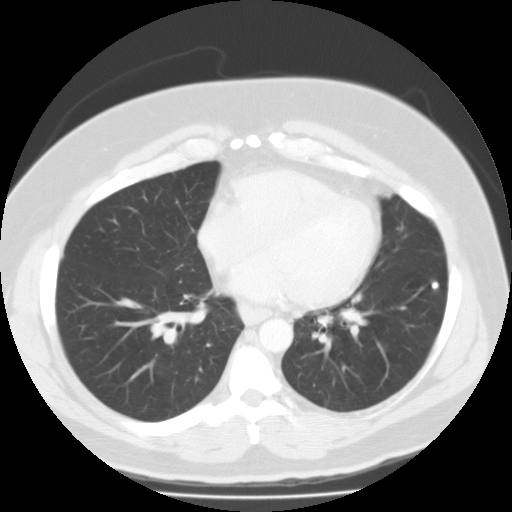
Chest CT, axial plane, 135 kVp, kernel FC01. Slice 61/126 from the bottom of the scan; thickness 3.00 mm; image width 381 mm.
Pulmonary nodule outlined by all four readers; box left=431, top=281, right=439, bottom=289 (the union of the readers' outlines on this slice); median longest diameter on this slice 5.8 mm (readers' outlines 5.3–7.4 mm). Median ratings and the readers' spread, for the whole nodule: texture 5/5 (solid) from all four readers; median margin 5/5 (circumscribed) (readers ranged 4/5 to 5/5 (circumscribed)); median sphericity 5/5 (round) (readers ranged 4/5 to 5/5 (round)); calcification solid calcification from all four readers; internal structure soft tissue from all four readers; median subtlety 4.5/5 (readers ranged 4–5); malignancy likelihood 1/5 from all four readers. Scale key (1–5): texture non-solid→solid, margin indistinct→circumscribed, sphericity linear→round, subtlety extremely subtle→obvious, malignancy likelihood highly unlikely→highly suspicious of cancer. Box edges are in pixels from the top-left corner of the image.